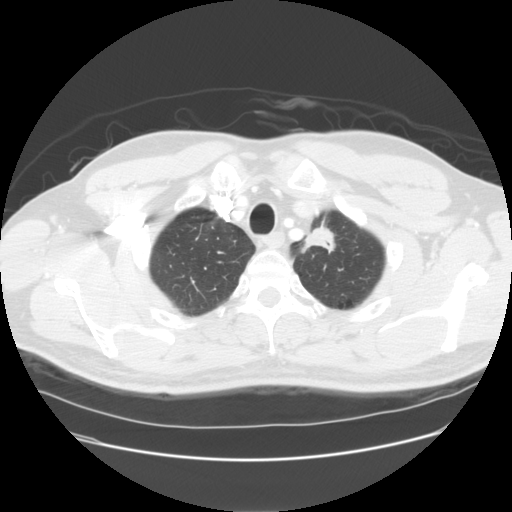
Axial slice 121 of 137 of a chest CT (slice 1 is the lowest), reconstructed with the STANDARD kernel at 120 kVp; 2.50 mm slice thickness and 380 mm image width.
Pulmonary nodule, outlined by all four readers. Box on this slice left=294, top=211, right=337, bottom=254, the union of the readers' outlines on this slice; longest diameter on this slice 22.7–37.7 mm across the four outlines. The readers' ratings, as ranges where they differ, for the whole nodule: texture from 4/5 to 5/5 (solid) across the four readers; margin from 2/5 to 4/5 across the four readers; sphericity from 3/5 (ovoid) to 5/5 (round) across the four readers; calcification absent from all four readers; internal structure soft tissue from all four readers; subtlety 5/5, all four readers agreeing; malignancy likelihood rated between 4 and 5 out of 5 by the four readers. Scale key (1–5): texture non-solid→solid, margin indistinct→circumscribed, sphericity linear→round, subtlety extremely subtle→obvious, malignancy likelihood highly unlikely→highly suspicious of cancer. Box edges are in pixels from the top-left corner of the image.